Chest CT, axial plane, 120 kVp, kernel B30f. Slice 149/408 from the bottom of the scan; thickness 0.75 mm; image width 272 mm.
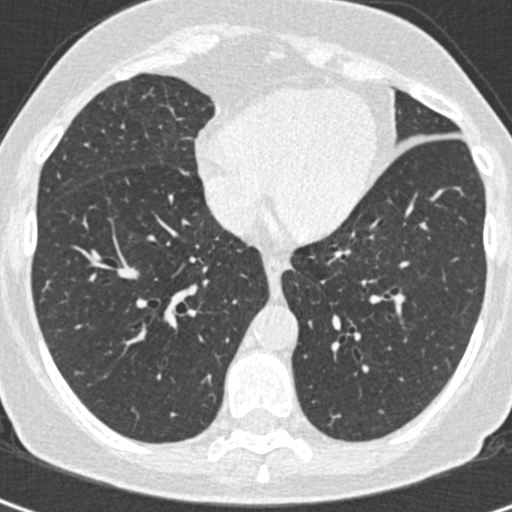
Pulmonary nodule, outlined by all four readers. Box on this slice left=75, top=371, right=84, bottom=376, the union of the readers' outlines on this slice; longest diameter on this slice 2.3–5.2 mm across the four outlines. Ratings across the readers, for the whole nodule: texture from 4/5 to 5/5 (solid) across the four readers; margin from 2/5 to 5/5 (circumscribed) across the four readers; sphericity from 3/5 (ovoid) to 5/5 (round) across the four readers; calcification: absent (three), solid calcification (one); internal structure soft tissue from all four readers; subtlety rated between 2 and 5 out of 5 by the four readers; malignancy likelihood from 1/5 to 3/5 across the four readers. Scale key (1–5): texture non-solid→solid, margin indistinct→circumscribed, sphericity linear→round, subtlety extremely subtle→obvious, malignancy likelihood highly unlikely→highly suspicious of cancer. Box edges are in pixels from the top-left corner of the image.